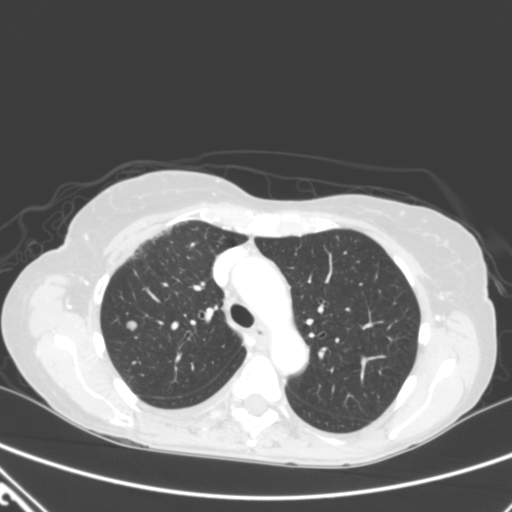
Axial chest CT slice 233 of 320 (counted from the lowest slice); tube voltage 120 kVp, convolution kernel B; slices 2.00 mm thick, image width 339 mm.
Pulmonary nodule outlined by all four readers; box left=126, top=320, right=138, bottom=332 (the union of the readers' outlines on this slice); median longest diameter on this slice 7.6 mm (readers' outlines 5.9–8.6 mm). Median ratings and the readers' spread, for the whole nodule: texture 5/5 (solid), all four readers agreeing; median margin 5/5 (circumscribed) (readers ranged 4/5 to 5/5 (circumscribed)); sphericity 4.5/5 at the median of four readers, spread 4/5 to 5/5 (round); calcification absent from all four readers; internal structure soft tissue from all four readers; subtlety 5/5 from all four readers; median malignancy likelihood 4.5/5 (readers ranged 2–5). Scale key (1–5): texture non-solid→solid, margin indistinct→circumscribed, sphericity linear→round, subtlety extremely subtle→obvious, malignancy likelihood highly unlikely→highly suspicious of cancer. Box edges are in pixels from the top-left corner of the image.